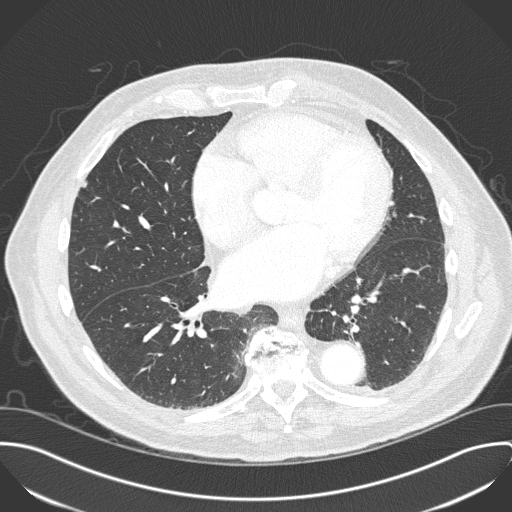
Chest CT, axial plane, 120 kVp, kernel B45f. Slice 137/330 from the bottom of the scan; thickness 1.00 mm; image width 390 mm.
Pulmonary nodule at left=80, top=181, right=88, bottom=188 (box = the union of the readers' outlines on this slice), outlined by two of the four readers; median longest diameter on this slice 7.3 mm (readers' outlines 7.0–7.6 mm). Median ratings and the readers' spread, for the whole nodule: texture 5/5 (solid), both readers agreeing; median margin 4.5/5 (readers ranged 4/5 to 5/5 (circumscribed)); median sphericity 3.5/5 (readers ranged 3/5 (ovoid) to 4/5); calcification absent from both readers; internal structure soft tissue from both readers; subtlety 3.5/5 at the median of two readers, spread 3–4; malignancy likelihood 2.5/5 at the median of two readers, spread 2–3. Scale key (1–5): texture non-solid→solid, margin indistinct→circumscribed, sphericity linear→round, subtlety extremely subtle→obvious, malignancy likelihood highly unlikely→highly suspicious of cancer. Box edges are in pixels from the top-left corner of the image.